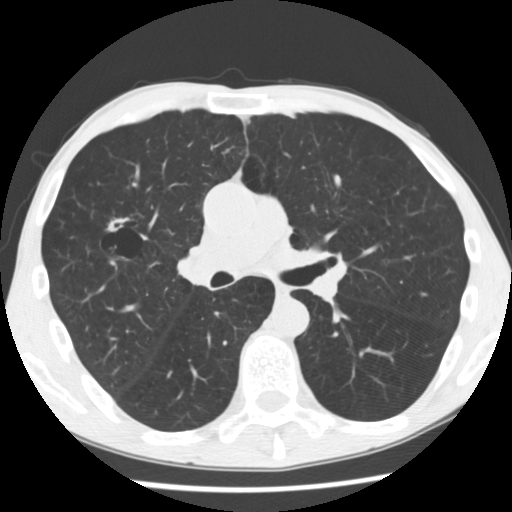
Slice 164/292 of a chest CT, counting up from the lowest; image width 330 mm, slice thickness 2.50 mm. Pulmonary nodule at left=104, top=216, right=132, bottom=232 (box = the union of the readers' outlines on this slice), outlined three times (the source holds two more outlines, not used); median longest diameter on this slice 16.4 mm (readers' outlines 15.3–17.6 mm). Ratings, median across the readers with their spread, for the whole nodule: texture 5/5 (solid), all three readers agreeing; median margin 3/5 (readers ranged 2/5 to 4/5); median sphericity 3/5 (ovoid) (readers ranged 2/5 to 4/5); calcification absent, all three readers agreeing; internal structure soft tissue, all three readers agreeing; median subtlety 4/5 (readers ranged 4–5); malignancy likelihood 5/5 at the median of three readers, spread 3–5. Scale key (1–5): texture non-solid→solid, margin indistinct→circumscribed, sphericity linear→round, subtlety extremely subtle→obvious, malignancy likelihood highly unlikely→highly suspicious of cancer. Box edges are in pixels from the top-left corner of the image.
Tube voltage 120 kVp; convolution kernel STANDARD.